One axial slice (95 of 126, counting up from the lowest) of a chest CT acquired at 135 kVp with the FC01 kernel; the image is 381 mm wide and the slice is 3.00 mm thick.
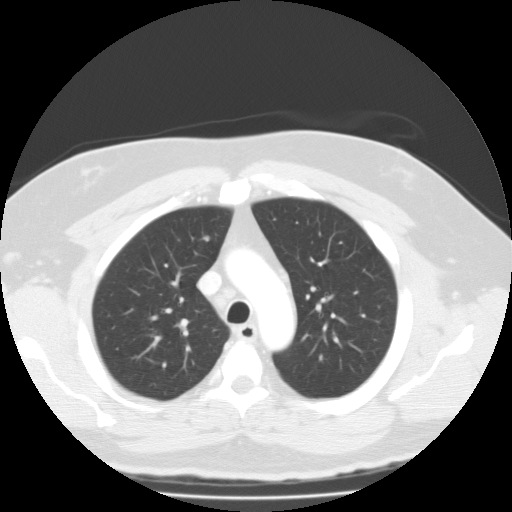
Pulmonary nodule, outlined by two of the four readers. Box on this slice left=203, top=236, right=210, bottom=241, the union of the readers' outlines on this slice; median longest diameter on this slice 4.8 mm (readers' outlines 4.7–5.0 mm). Ratings, median across the readers with their spread, for the whole nodule: median texture 2.5/5 (readers ranged 2/5 to 3/5 (part-solid)); margin 2/5, both readers agreeing; sphericity 4/5 from both readers; calcification absent from both readers; internal structure soft tissue, both readers agreeing; subtlety 1.5/5 at the median of two readers, spread 1–2; malignancy likelihood 2.5/5 at the median of two readers, spread 2–3. Scale key (1–5): texture non-solid→solid, margin indistinct→circumscribed, sphericity linear→round, subtlety extremely subtle→obvious, malignancy likelihood highly unlikely→highly suspicious of cancer. Box edges are in pixels from the top-left corner of the image.